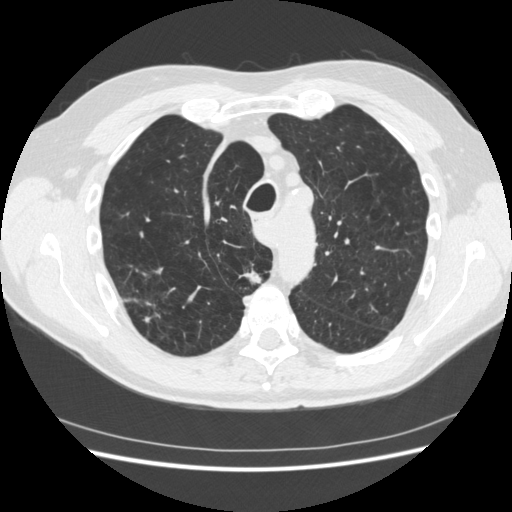
One axial slice (339 of 481, counting up from the lowest) of a chest CT acquired at 120 kVp with the STANDARD kernel; the image is 360 mm wide and the slice is 1.25 mm thick.
Two pulmonary nodules are outlined on this slice; from the image's left to its right: (1) Pulmonary nodule, outlined by all four readers, two of them on this slice. Box on this slice left=123, top=296, right=161, bottom=324, the union of the readers' outlines on this slice; the two outlines give a longest diameter on this slice between 25.4 and 29.6 mm. Ratings across the readers, for the whole nodule: texture from 4/5 to 5/5 (solid) across the four readers; margin from 1/5 (indistinct) to 4/5 across the four readers; sphericity from 2/5 to 5/5 (round) across the four readers; calcification absent, all four readers agreeing; internal structure soft tissue from all four readers; subtlety 5/5, all four readers agreeing; malignancy likelihood rated between 4 and 5 out of 5 by the four readers. (2) Pulmonary nodule, outlined by three of the four readers. Box on this slice left=240, top=269, right=262, bottom=285, the union of the readers' outlines on this slice; longest diameter on this slice 14.3 mm on average over the three outlines (11.4–16.2 mm). The readers' prevailing ratings and who disagreed, for the whole nodule: texture 5/5 (solid) from all three readers; margin 4/5 by two of three readers; the rest gave 1/5 (indistinct) (one); sphericity 3/5 (ovoid) by two of three readers; the rest gave 2/5 (one); calcification absent, all three readers agreeing; internal structure soft tissue from all three readers; most readers (two of three) put subtlety at 5/5, others 4/5 (one); most readers (two of three) put malignancy likelihood at 5/5, others 3/5 (one). Scale key (1–5): texture non-solid→solid, margin indistinct→circumscribed, sphericity linear→round, subtlety extremely subtle→obvious, malignancy likelihood highly unlikely→highly suspicious of cancer. Box edges are in pixels from the top-left corner of the image.